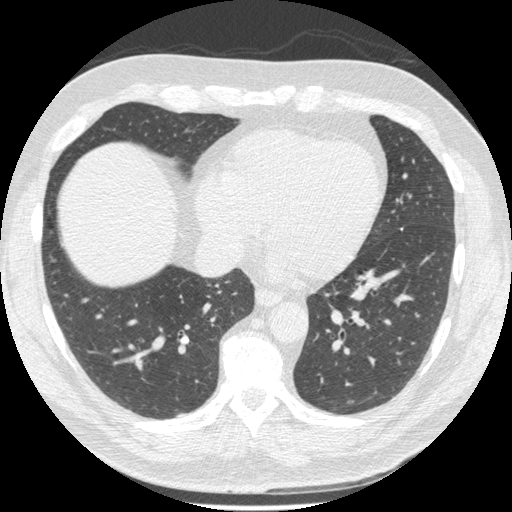
Axial slice 213 of 557 of a chest CT (slice 1 is the lowest), reconstructed with the STANDARD kernel at 120 kVp; 1.25 mm slice thickness and 360 mm image width.
Pulmonary nodule, outlined by all four readers. Box on this slice left=179, top=335, right=190, bottom=344, the union of the readers' outlines on this slice; median longest diameter on this slice 6.3 mm (readers' outlines 5.8–9.2 mm). Median ratings and the readers' spread, for the whole nodule: texture 5/5 (solid) from all four readers; margin 5/5 (circumscribed), all four readers agreeing; sphericity 4.5/5 at the median of four readers, spread 3/5 (ovoid) to 5/5 (round); calcification: solid calcification (three), absent (one); internal structure soft tissue, all four readers agreeing; subtlety 3.5/5 at the median of four readers, spread 3–5; malignancy likelihood 1/5 at the median of four readers, spread 1–2. Scale key (1–5): texture non-solid→solid, margin indistinct→circumscribed, sphericity linear→round, subtlety extremely subtle→obvious, malignancy likelihood highly unlikely→highly suspicious of cancer. Box edges are in pixels from the top-left corner of the image.